Chest CT, axial plane, 120 kVp, kernel B30f. Slice 89/192 from the bottom of the scan; thickness 2.00 mm; image width 340 mm.
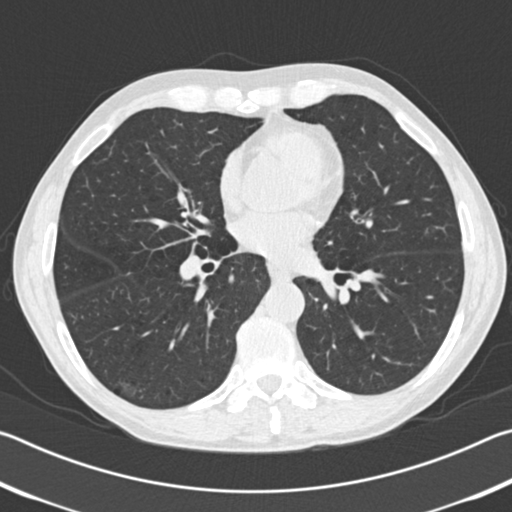
No nodule of 3 mm or larger was outlined by any of the four readers on this slice.